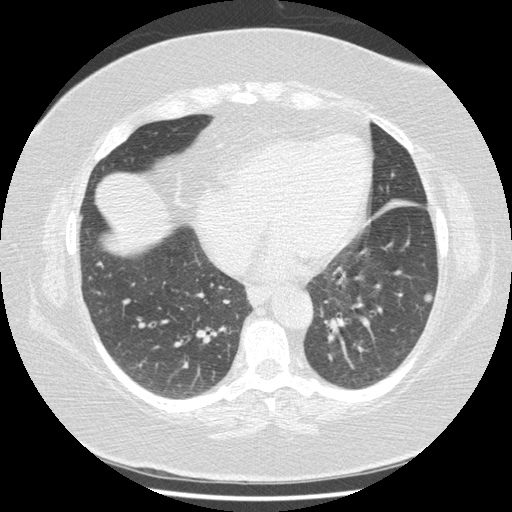
Slice 167/417 of a chest CT, counting up from the lowest; image width 360 mm, slice thickness 1.25 mm. Pulmonary nodule outlined by all four readers; box left=423, top=292, right=433, bottom=304 (the union of the readers' outlines on this slice); longest diameter on this slice 7.4 mm on average over the four outlines (6.7–8.0 mm). Ratings, by the readers' most common answer with dissent counted, for the whole nodule: texture 5/5 (solid) from all four readers; margin split among the readers: 4/5 (two), 5/5 (circumscribed) (two); sphericity 3/5 (ovoid) by three of four readers; the rest gave 4/5 (one); calcification absent from all four readers; internal structure soft tissue from all four readers; most readers (three of four) put subtlety at 5/5, others 4/5 (one); most readers (three of four) put malignancy likelihood at 3/5, others 4/5 (one). Scale key (1–5): texture non-solid→solid, margin indistinct→circumscribed, sphericity linear→round, subtlety extremely subtle→obvious, malignancy likelihood highly unlikely→highly suspicious of cancer. Box edges are in pixels from the top-left corner of the image.
Scan settings: 120 kVp, STANDARD reconstruction kernel.